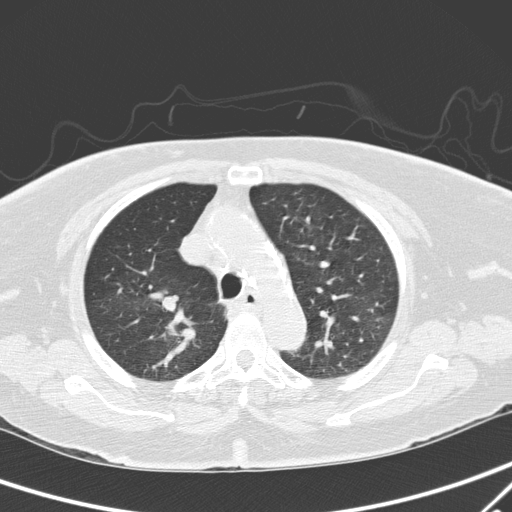
Axial chest CT slice 221 of 295 (counted from the lowest slice); tube voltage 120 kVp, convolution kernel D; slices 2.00 mm thick, image width 349 mm.
This slice carries no reader outline of a nodule 3 mm or larger.